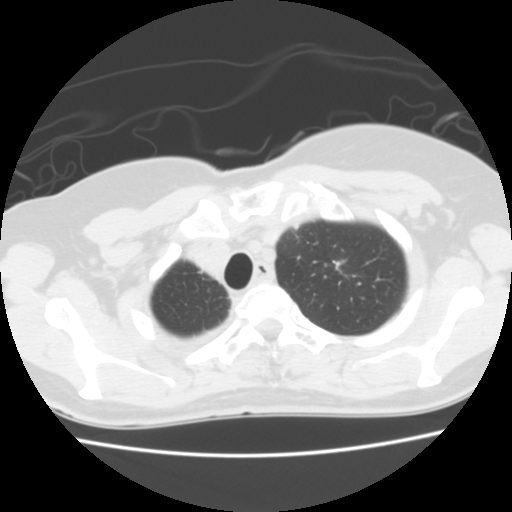
One axial slice (126 of 141, counting up from the lowest) of a chest CT acquired at 120 kVp with the STANDARD kernel; the image is 300 mm wide and the slice is 2.50 mm thick.
Pulmonary nodule outlined by all four readers, one of them on this slice; box left=338, top=259, right=345, bottom=264 (the one reader's outline on this slice); longest diameter on this slice 4.7 mm. Ratings, by the readers' most common answer with dissent counted, for the whole nodule: most readers (three of four) put texture at 4/5, others 5/5 (solid) (one); margin split among the readers: 2/5 (two), 4/5 (two); sphericity 3/5 (ovoid) by two of four readers; the rest gave 4/5 (one), 5/5 (round) (one); calcification absent from all four readers; internal structure soft tissue from all four readers; subtlety 5/5 from all four readers; malignancy likelihood split among the readers: 4/5 (two), 5/5 (two). Scale key (1–5): texture non-solid→solid, margin indistinct→circumscribed, sphericity linear→round, subtlety extremely subtle→obvious, malignancy likelihood highly unlikely→highly suspicious of cancer. Box edges are in pixels from the top-left corner of the image.